Axial slice 101 of 246 of a chest CT (slice 1 is the lowest), reconstructed with the B30f kernel at 120 kVp; 3.00 mm slice thickness and 379 mm image width.
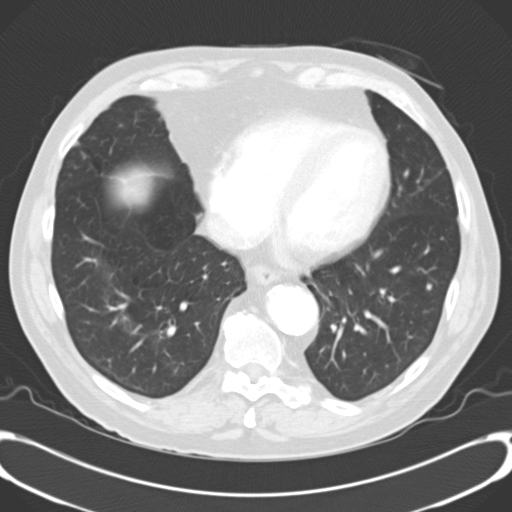
Pulmonary nodule outlined by two of the four readers; box left=426, top=283, right=432, bottom=290 (the union of the readers' outlines on this slice); median longest diameter on this slice 5.8 mm (readers' outlines 5.8 mm). Median ratings and the readers' spread, for the whole nodule: texture 5/5 (solid) from both readers; median margin 4.5/5 (readers ranged 4/5 to 5/5 (circumscribed)); sphericity 4.5/5 at the median of two readers, spread 4/5 to 5/5 (round); calcification absent, both readers agreeing; internal structure soft tissue, both readers agreeing; subtlety 2.5/5 at the median of two readers, spread 2–3; median malignancy likelihood 2.5/5 (readers ranged 2–3). Scale key (1–5): texture non-solid→solid, margin indistinct→circumscribed, sphericity linear→round, subtlety extremely subtle→obvious, malignancy likelihood highly unlikely→highly suspicious of cancer. Box edges are in pixels from the top-left corner of the image.